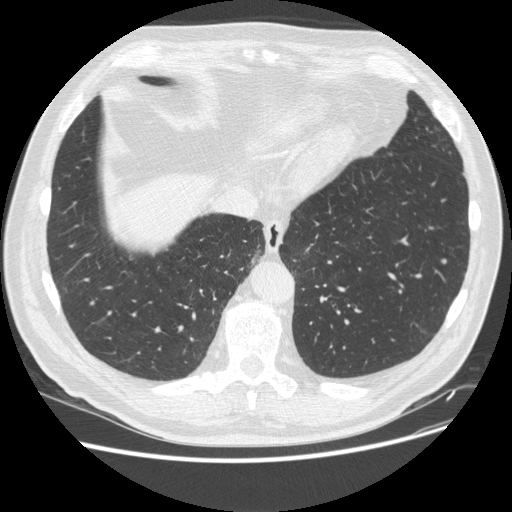
Axial chest CT slice 150 of 513 (counted from the lowest slice); tube voltage 120 kVp, convolution kernel STANDARD; slices 1.25 mm thick, image width 380 mm.
Pulmonary nodule, outlined by one of the four readers. Box on this slice left=441, top=259, right=447, bottom=264, that reader's outline on this slice; longest diameter on this slice 5.0 mm. That reader's ratings, for the whole nodule: texture 5/5 (solid); margin 5/5 (circumscribed); sphericity 5/5 (round); calcification absent; internal structure soft tissue; subtlety 3/5; malignancy likelihood 2/5. Scale key (1–5): texture non-solid→solid, margin indistinct→circumscribed, sphericity linear→round, subtlety extremely subtle→obvious, malignancy likelihood highly unlikely→highly suspicious of cancer. Box edges are in pixels from the top-left corner of the image.